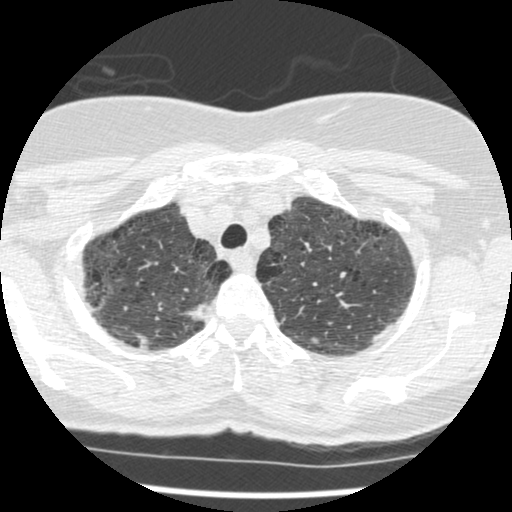
Axial chest CT slice 404 of 465 (counted from the lowest slice); 1.25 mm thick, image width 300 mm. Pulmonary nodule, outlined by two of the four readers. Box on this slice left=311, top=338, right=319, bottom=344, the union of the readers' outlines on this slice; longest diameter on this slice 5.0 mm on average over the two outlines (4.7–5.2 mm). Ratings, by the readers' most common answer with dissent counted, for the whole nodule: texture split among the readers: 2/5 (one), 5/5 (solid) (one); margin split among the readers: 2/5 (one), 5/5 (circumscribed) (one); sphericity split among the readers: 2/5 (one), 3/5 (ovoid) (one); calcification absent, both readers agreeing; internal structure soft tissue from both readers; subtlety split among the readers: 1/5 (one), 4/5 (one); malignancy likelihood split among the readers: 1/5 (one), 3/5 (one). Scale key (1–5): texture non-solid→solid, margin indistinct→circumscribed, sphericity linear→round, subtlety extremely subtle→obvious, malignancy likelihood highly unlikely→highly suspicious of cancer. Box edges are in pixels from the top-left corner of the image.
Tube voltage 120 kVp; convolution kernel STANDARD.